Axial chest CT slice 64 of 118 (counted from the lowest slice); tube voltage 135 kVp, convolution kernel FC01; slices 3.00 mm thick, image width 361 mm.
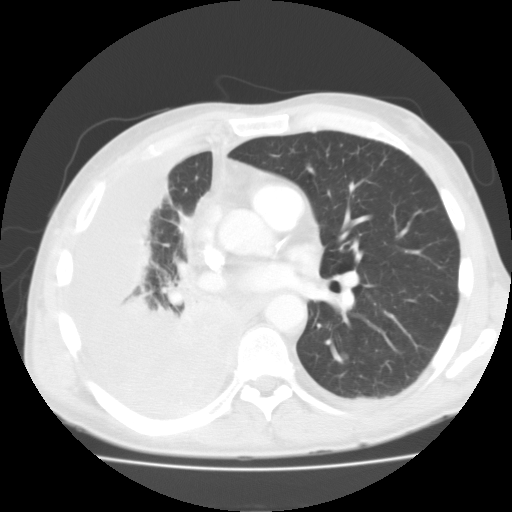
Pulmonary nodule outlined by all four readers, two of them on this slice; box left=340, top=352, right=349, bottom=360 (the union of the readers' outlines on this slice); longest diameter on this slice 6.6 mm on average over the two outlines (5.7–7.5 mm). Ratings, by the readers' most common answer with dissent counted, for the whole nodule: texture 5/5 (solid) by three of four readers; the rest gave 3/5 (part-solid) (one); most readers (three of four) put margin at 5/5 (circumscribed), others 4/5 (one); sphericity 5/5 (round) by three of four readers; the rest gave 4/5 (one); calcification absent, all four readers agreeing; internal structure soft tissue from all four readers; subtlety 5/5 by two of four readers; the rest gave 2/5 (one), 4/5 (one); malignancy likelihood 3/5 by two of four readers; the rest gave 2/5 (one), 5/5 (one). Scale key (1–5): texture non-solid→solid, margin indistinct→circumscribed, sphericity linear→round, subtlety extremely subtle→obvious, malignancy likelihood highly unlikely→highly suspicious of cancer. Box edges are in pixels from the top-left corner of the image.